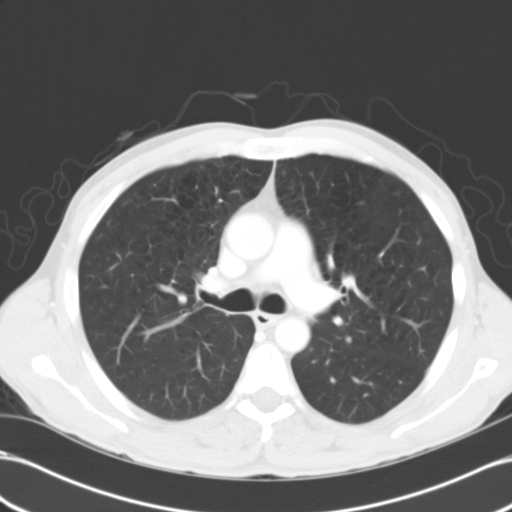
This is axial slice 110 of 137 (slice 1 is the lowest) of a chest CT; the image is 354 mm wide and the slice is 5.00 mm thick. Pulmonary nodule outlined by all four readers; box left=345, top=336, right=352, bottom=343 (the union of the readers' outlines on this slice); longest diameter on this slice 5.6–6.4 mm across the four outlines. The readers' ratings, as ranges where they differ, for the whole nodule: texture from 4/5 to 5/5 (solid) across the four readers; margin from 4/5 to 5/5 (circumscribed) across the four readers; sphericity from 3/5 (ovoid) to 5/5 (round) across the four readers; calcification absent from all four readers; internal structure soft tissue, all four readers agreeing; subtlety rated between 2 and 4 out of 5 by the four readers; malignancy likelihood from 2/5 to 3/5 across the four readers. Scale key (1–5): texture non-solid→solid, margin indistinct→circumscribed, sphericity linear→round, subtlety extremely subtle→obvious, malignancy likelihood highly unlikely→highly suspicious of cancer. Box edges are in pixels from the top-left corner of the image.
Tube voltage 120 kVp; convolution kernel B31f.